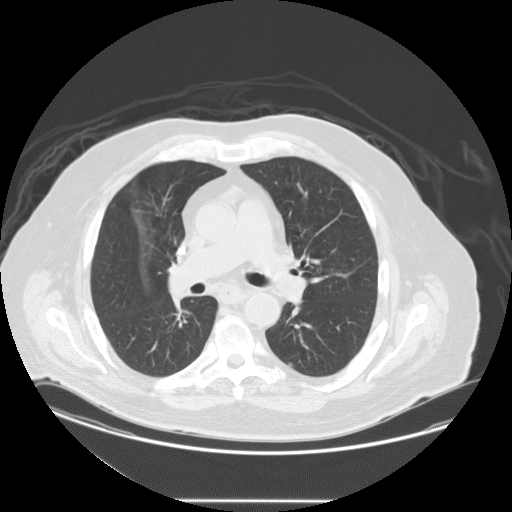
Slice 85/133 of a chest CT, counting up from the lowest; image width 440 mm, slice thickness 2.50 mm. Pulmonary nodule outlined by three of the four readers, two of them on this slice; box left=288, top=363, right=293, bottom=368 (the union of the readers' outlines on this slice); longest diameter on this slice 5.0 mm across the two outlines. Ratings across the readers, for the whole nodule: texture from 4/5 to 5/5 (solid) across the three readers; margin from 4/5 to 5/5 (circumscribed) across the three readers; sphericity from 2/5 to 3/5 (ovoid) across the three readers; calcification absent, all three readers agreeing; internal structure soft tissue, all three readers agreeing; subtlety from 2/5 to 3/5 across the three readers; malignancy likelihood from 2/5 to 3/5 across the three readers. Scale key (1–5): texture non-solid→solid, margin indistinct→circumscribed, sphericity linear→round, subtlety extremely subtle→obvious, malignancy likelihood highly unlikely→highly suspicious of cancer. Box edges are in pixels from the top-left corner of the image.
Acquired at 120 kVp and reconstructed with the STANDARD kernel.